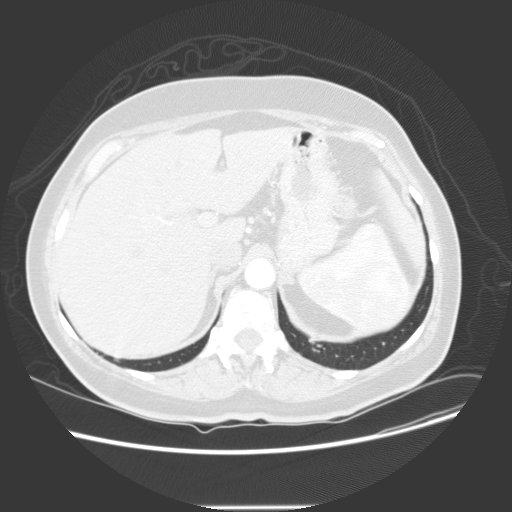
One axial slice (23 of 133, counting up from the lowest) of a chest CT acquired at 120 kVp with the STANDARD kernel; the image is 380 mm wide and the slice is 2.50 mm thick.
Two pulmonary nodules are outlined on this slice; from the image's left to its right: (1) Pulmonary nodule at left=115, top=358, right=119, bottom=362 (box = the one reader's outline on this slice), outlined by all four readers, one of them on this slice; longest diameter on this slice 3.7 mm. Ratings across the readers, for the whole nodule: texture 5/5 (solid) from all four readers; margin from 4/5 to 5/5 (circumscribed) across the four readers; sphericity from 3/5 (ovoid) to 4/5 across the four readers; calcification split among the readers: absent (two), solid calcification (two); internal structure soft tissue from all four readers; subtlety 3–5/5 (the readers disagree); malignancy likelihood rated between 1 and 3 out of 5 by the four readers. (2) Pulmonary nodule, outlined by all four readers, one of them on this slice. Box on this slice left=308, top=340, right=314, bottom=344, the one reader's outline on this slice; longest diameter on this slice 5.4 mm. Ratings, median across the readers with their spread, for the whole nodule: texture 5/5 (solid) from all four readers; median margin 5/5 (circumscribed) (readers ranged 4/5 to 5/5 (circumscribed)); sphericity 3.5/5 at the median of four readers, spread 2/5 to 5/5 (round); calcification split among the readers: absent (two), solid calcification (two); internal structure soft tissue, all four readers agreeing; median subtlety 5/5 (readers ranged 4–5); median malignancy likelihood 2/5 (readers ranged 1–3). Scale key (1–5): texture non-solid→solid, margin indistinct→circumscribed, sphericity linear→round, subtlety extremely subtle→obvious, malignancy likelihood highly unlikely→highly suspicious of cancer. Box edges are in pixels from the top-left corner of the image.